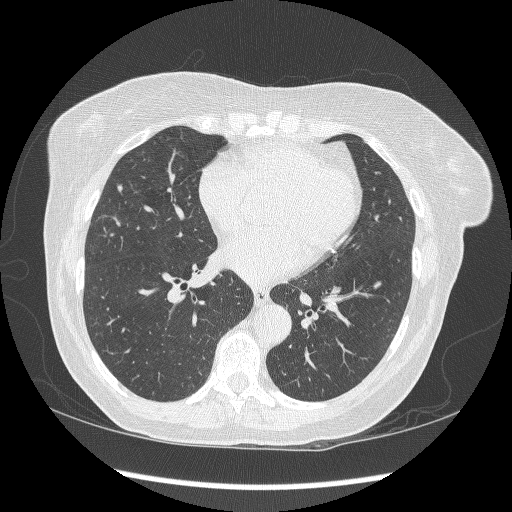
Chest CT, axial plane, 120 kVp, kernel BONE. Slice 136/268 from the bottom of the scan; thickness 1.25 mm; image width 360 mm.
Pulmonary nodule at left=117, top=184, right=123, bottom=193 (box = that reader's outline on this slice), outlined by one of the four readers; longest diameter on this slice 6.7 mm. That reader's ratings, for the whole nodule: texture 5/5 (solid); margin 4/5; sphericity 4/5; calcification absent; internal structure soft tissue; subtlety 2/5; malignancy likelihood 3/5. Scale key (1–5): texture non-solid→solid, margin indistinct→circumscribed, sphericity linear→round, subtlety extremely subtle→obvious, malignancy likelihood highly unlikely→highly suspicious of cancer. Box edges are in pixels from the top-left corner of the image.